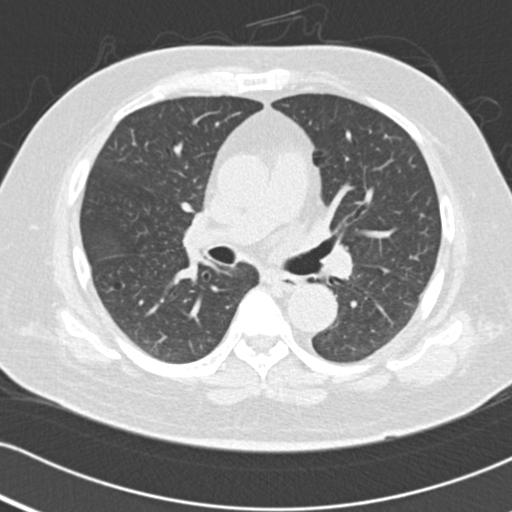
Axial chest CT slice 91 of 157 (counted from the lowest slice); tube voltage 120 kVp, convolution kernel B30f; slices 2.00 mm thick, image width 320 mm.
Pulmonary nodule, outlined by three of the four readers. Box on this slice left=380, top=268, right=388, bottom=275, the union of the readers' outlines on this slice; median longest diameter on this slice 4.9 mm (readers' outlines 3.1–5.3 mm). Median ratings and the readers' spread, for the whole nodule: texture 5/5 (solid), all three readers agreeing; median margin 4/5 (readers ranged 3/5 to 4/5); sphericity 3/5 (ovoid) from all three readers; calcification absent from all three readers; internal structure soft tissue, all three readers agreeing; subtlety 3/5 at the median of three readers, spread 3–4; malignancy likelihood 3/5 at the median of three readers, spread 1–4. Scale key (1–5): texture non-solid→solid, margin indistinct→circumscribed, sphericity linear→round, subtlety extremely subtle→obvious, malignancy likelihood highly unlikely→highly suspicious of cancer. Box edges are in pixels from the top-left corner of the image.